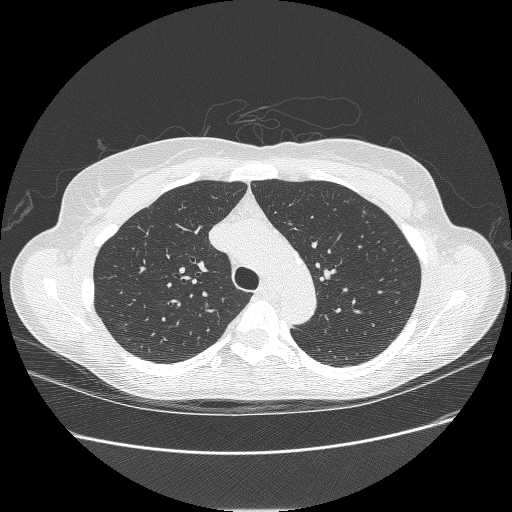
Slice 185/238 of a chest CT, counting up from the lowest; image width 360 mm, slice thickness 1.25 mm. Pulmonary nodule outlined by one of the four readers; box left=143, top=243, right=147, bottom=246 (that reader's outline on this slice); longest diameter on this slice 3.5 mm. Ratings by that reader, for the whole nodule: texture 3/5 (part-solid); margin 1/5 (indistinct); sphericity 4/5; calcification absent; internal structure soft tissue; subtlety 1/5; malignancy likelihood 4/5. Scale key (1–5): texture non-solid→solid, margin indistinct→circumscribed, sphericity linear→round, subtlety extremely subtle→obvious, malignancy likelihood highly unlikely→highly suspicious of cancer. Box edges are in pixels from the top-left corner of the image.
Acquired at 120 kVp and reconstructed with the BONE kernel.